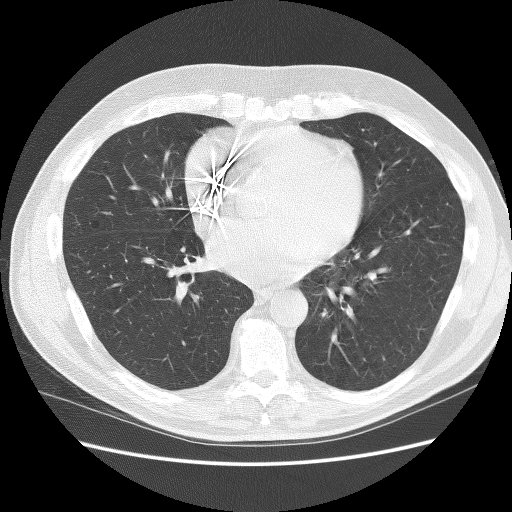
Axial chest CT slice 72 of 137 (counted from the lowest slice); tube voltage 140 kVp, convolution kernel BONE; slices 2.50 mm thick, image width 370 mm.
This slice carries no reader outline of a nodule 3 mm or larger.